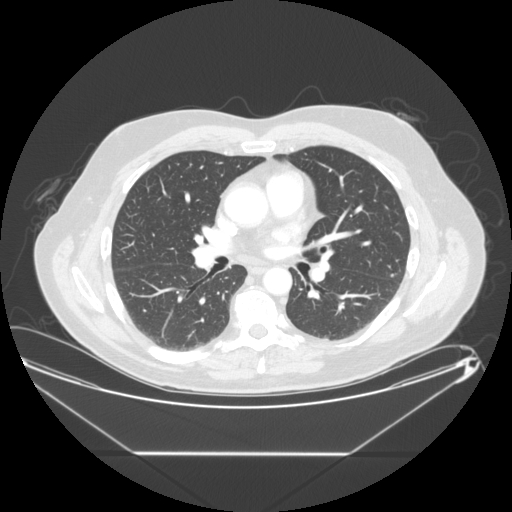
Axial chest CT slice 141 of 265 (counted from the lowest slice); tube voltage 120 kVp, convolution kernel STANDARD; slices 1.25 mm thick, image width 452 mm.
Pulmonary nodule outlined by three of the four readers, two of them on this slice; box left=391, top=273, right=394, bottom=278 (the union of the readers' outlines on this slice); median longest diameter on this slice 4.2 mm (readers' outlines 3.7–4.8 mm). Ratings, median across the readers with their spread, for the whole nodule: texture 5/5 (solid) from all three readers; margin 5/5 (circumscribed), all three readers agreeing; sphericity 4/5 at the median of three readers, spread 3/5 (ovoid) to 5/5 (round); calcification solid calcification from all three readers; internal structure soft tissue from all three readers; subtlety 5/5 at the median of three readers, spread 4–5; malignancy likelihood 1/5 from all three readers. Scale key (1–5): texture non-solid→solid, margin indistinct→circumscribed, sphericity linear→round, subtlety extremely subtle→obvious, malignancy likelihood highly unlikely→highly suspicious of cancer. Box edges are in pixels from the top-left corner of the image.